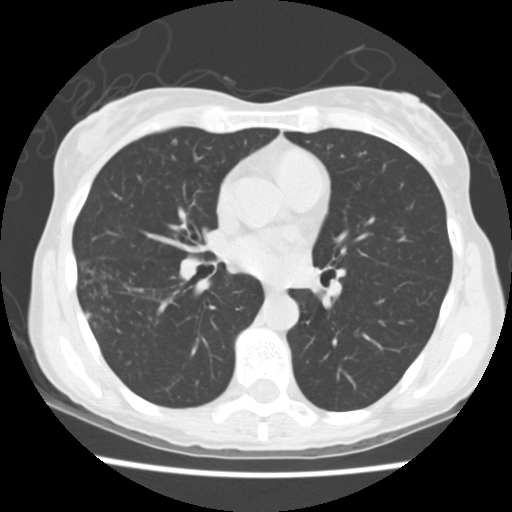
Axial chest CT slice 84 of 163 (counted from the lowest slice); tube voltage 120 kVp, convolution kernel STANDARD; slices 2.50 mm thick, image width 300 mm.
Pulmonary nodule, outlined by one of the four readers. Box on this slice left=171, top=139, right=177, bottom=145, that reader's outline on this slice; longest diameter on this slice 4.6 mm. Ratings by that reader, for the whole nodule: texture 5/5 (solid); margin 5/5 (circumscribed); sphericity 4/5; calcification absent; internal structure soft tissue; subtlety 4/5; malignancy likelihood 2/5. Scale key (1–5): texture non-solid→solid, margin indistinct→circumscribed, sphericity linear→round, subtlety extremely subtle→obvious, malignancy likelihood highly unlikely→highly suspicious of cancer. Box edges are in pixels from the top-left corner of the image.